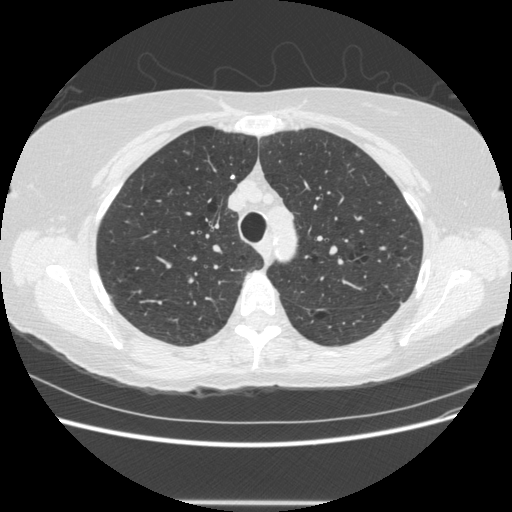
Axial chest CT slice 402 of 513 (counted from the lowest slice); 1.25 mm thick, image width 360 mm. Pulmonary nodule, outlined by two of the four readers. Box on this slice left=230, top=174, right=235, bottom=180, the union of the readers' outlines on this slice; median longest diameter on this slice 4.4 mm (readers' outlines 4.1–4.7 mm). Ratings, median across the readers with their spread, for the whole nodule: texture 5/5 (solid), both readers agreeing; margin 5/5 (circumscribed) from both readers; sphericity 5/5 (round) from both readers; calcification split among the readers: solid calcification (one), absent (one); internal structure soft tissue, both readers agreeing; subtlety 3/5, both readers agreeing; malignancy likelihood 1.5/5 at the median of two readers, spread 1–2. Scale key (1–5): texture non-solid→solid, margin indistinct→circumscribed, sphericity linear→round, subtlety extremely subtle→obvious, malignancy likelihood highly unlikely→highly suspicious of cancer. Box edges are in pixels from the top-left corner of the image.
Scan settings: 120 kVp, STANDARD reconstruction kernel.